One axial slice (192 of 477, counting up from the lowest) of a chest CT acquired at 120 kVp with the STANDARD kernel; the image is 320 mm wide and the slice is 1.25 mm thick.
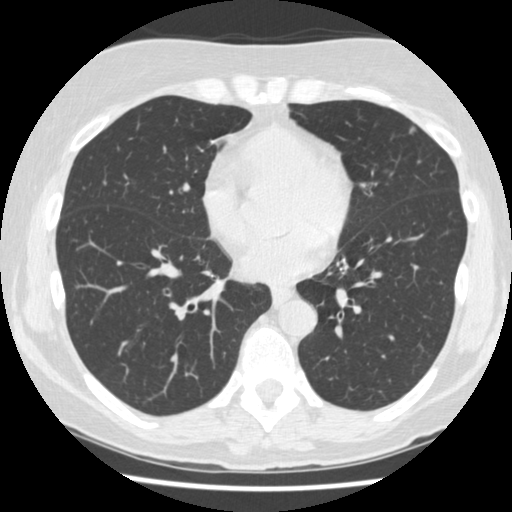
Pulmonary nodule outlined by all four readers; box left=408, top=126, right=416, bottom=134 (the union of the readers' outlines on this slice); median longest diameter on this slice 5.3 mm (readers' outlines 4.5–6.2 mm). Median ratings and the readers' spread, for the whole nodule: median texture 5/5 (solid) (readers ranged 3/5 (part-solid) to 5/5 (solid)); median margin 3/5 (readers ranged 1/5 (indistinct) to 5/5 (circumscribed)); sphericity 4.5/5 at the median of four readers, spread 4/5 to 5/5 (round); calcification absent from all four readers; internal structure soft tissue, all four readers agreeing; subtlety 3/5 at the median of four readers, spread 2–4; malignancy likelihood 2/5 at the median of four readers, spread 1–3. Scale key (1–5): texture non-solid→solid, margin indistinct→circumscribed, sphericity linear→round, subtlety extremely subtle→obvious, malignancy likelihood highly unlikely→highly suspicious of cancer. Box edges are in pixels from the top-left corner of the image.